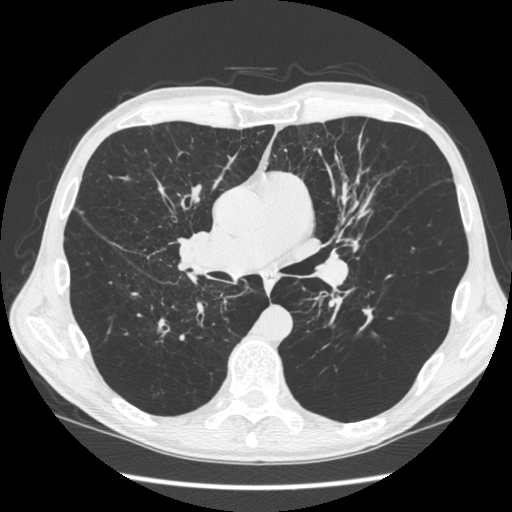
This is axial slice 330 of 583 (slice 1 is the lowest) of a chest CT; the image is 360 mm wide and the slice is 1.25 mm thick. Pulmonary nodule, outlined by two of the four readers. Box on this slice left=360, top=308, right=373, bottom=330, the union of the readers' outlines on this slice; median longest diameter on this slice 14.4 mm (readers' outlines 11.8–17.0 mm). Median ratings and the readers' spread, for the whole nodule: texture 5/5 (solid), both readers agreeing; margin 2.5/5 at the median of two readers, spread 1/5 (indistinct) to 4/5; sphericity 1.5/5 at the median of two readers, spread 1/5 (linear) to 2/5; calcification absent, both readers agreeing; internal structure soft tissue from both readers; subtlety 5/5, both readers agreeing; median malignancy likelihood 2.5/5 (readers ranged 2–3). Scale key (1–5): texture non-solid→solid, margin indistinct→circumscribed, sphericity linear→round, subtlety extremely subtle→obvious, malignancy likelihood highly unlikely→highly suspicious of cancer. Box edges are in pixels from the top-left corner of the image.
Acquired at 120 kVp and reconstructed with the STANDARD kernel.